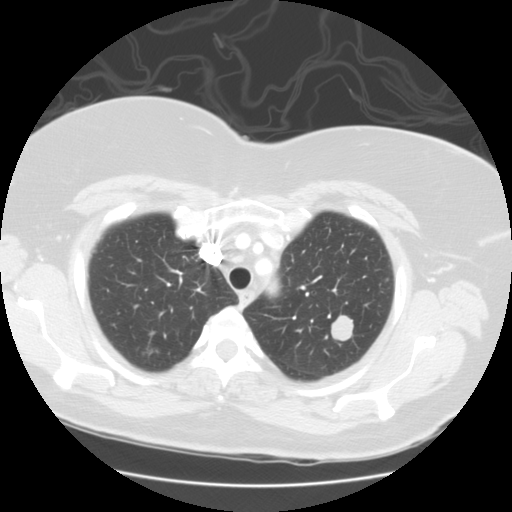
Chest CT, axial plane, 120 kVp, kernel STANDARD. Slice 109/127 from the bottom of the scan; thickness 2.50 mm; image width 360 mm.
Pulmonary nodule outlined by all four readers; box left=330, top=314, right=355, bottom=343 (the union of the readers' outlines on this slice); the four outlines give a longest diameter on this slice between 20.0 and 20.9 mm. The readers' ratings, as ranges where they differ, for the whole nodule: texture 5/5 (solid) from all four readers; margin from 4/5 to 5/5 (circumscribed) across the four readers; sphericity from 4/5 to 5/5 (round) across the four readers; calcification absent from all four readers; internal structure soft tissue, all four readers agreeing; subtlety 5/5, all four readers agreeing; malignancy likelihood 2–5/5 (the readers disagree). Scale key (1–5): texture non-solid→solid, margin indistinct→circumscribed, sphericity linear→round, subtlety extremely subtle→obvious, malignancy likelihood highly unlikely→highly suspicious of cancer. Box edges are in pixels from the top-left corner of the image.